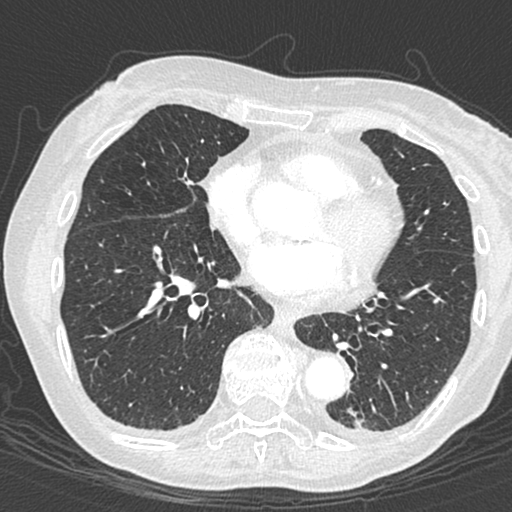
Axial chest CT slice 141 of 301 (counted from the lowest slice); tube voltage 120 kVp, convolution kernel B45f; slices 1.00 mm thick, image width 280 mm.
Pulmonary nodule, outlined by three of the four readers, one of them on this slice. Box on this slice left=347, top=410, right=362, bottom=426, the one reader's outline on this slice; longest diameter on this slice 10.9 mm. Median ratings and the readers' spread, for the whole nodule: texture 5/5 (solid) from all three readers; margin 5/5 (circumscribed) at the median of three readers, spread 3/5 to 5/5 (circumscribed); median sphericity 4/5 (readers ranged 3/5 (ovoid) to 5/5 (round)); calcification: solid calcification (two), central calcification (one); internal structure soft tissue, all three readers agreeing; subtlety 5/5 at the median of three readers, spread 4–5; malignancy likelihood 1/5 from all three readers. Scale key (1–5): texture non-solid→solid, margin indistinct→circumscribed, sphericity linear→round, subtlety extremely subtle→obvious, malignancy likelihood highly unlikely→highly suspicious of cancer. Box edges are in pixels from the top-left corner of the image.